Chest CT, axial plane, 135 kVp, kernel FC01. Slice 73/124 from the bottom of the scan; thickness 3.00 mm; image width 344 mm.
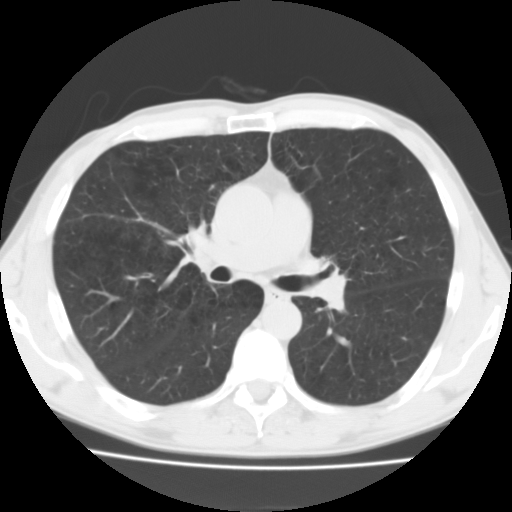
This slice carries no reader outline of a nodule 3 mm or larger.